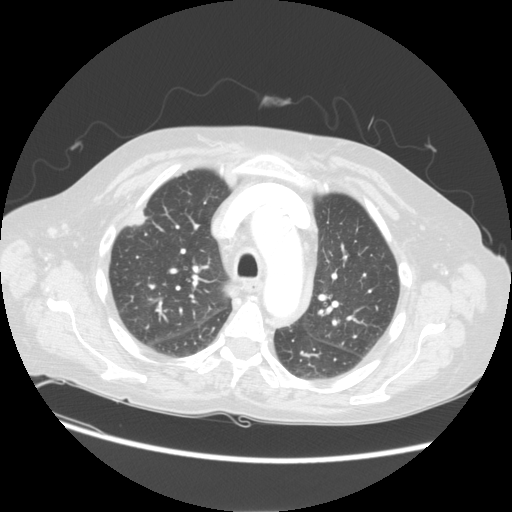
Axial slice 87 of 113 of a chest CT (slice 1 is the lowest), reconstructed with the STANDARD kernel at 120 kVp; 2.50 mm slice thickness and 380 mm image width.
Pulmonary nodule at left=125, top=208, right=148, bottom=228 (box = the union of the readers' outlines on this slice), outlined by three of the four readers; median longest diameter on this slice 17.9 mm (readers' outlines 15.3–18.9 mm). Ratings, median across the readers with their spread, for the whole nodule: texture 5/5 (solid) from all three readers; margin 5/5 (circumscribed), all three readers agreeing; median sphericity 4/5 (readers ranged 3/5 (ovoid) to 5/5 (round)); calcification absent, all three readers agreeing; internal structure soft tissue, all three readers agreeing; subtlety 4/5 at the median of three readers, spread 3–5; malignancy likelihood 2/5 at the median of three readers, spread 2–5. Scale key (1–5): texture non-solid→solid, margin indistinct→circumscribed, sphericity linear→round, subtlety extremely subtle→obvious, malignancy likelihood highly unlikely→highly suspicious of cancer. Box edges are in pixels from the top-left corner of the image.